One axial slice (58 of 158, counting up from the lowest) of a chest CT acquired at 120 kVp with the STANDARD kernel; the image is 370 mm wide and the slice is 2.50 mm thick.
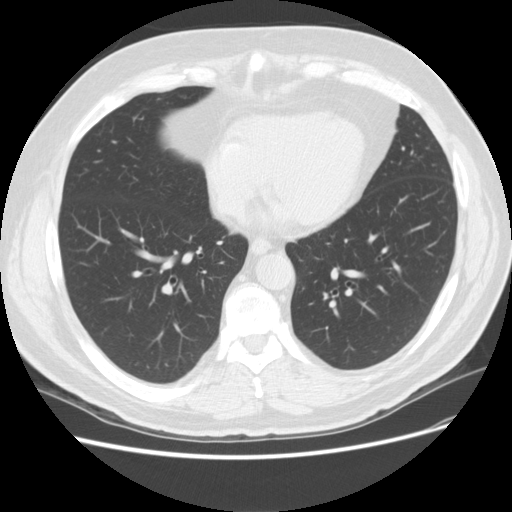
The readers outlined no nodule of 3 mm or more on this slice.